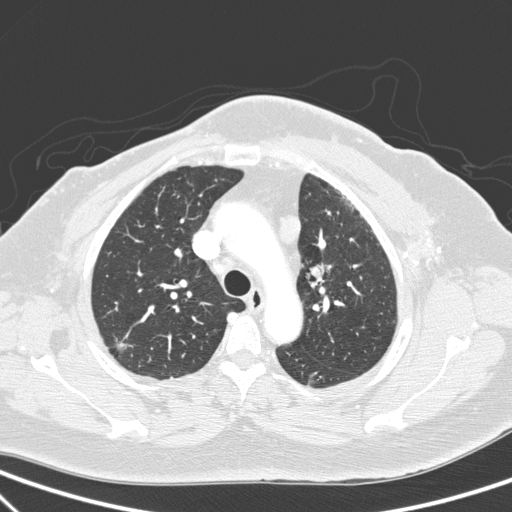
One axial slice (212 of 272, counting up from the lowest) of a chest CT acquired at 140 kVp with the D kernel; the image is 346 mm wide and the slice is 1.00 mm thick.
Pulmonary nodule outlined by all four readers; box left=115, top=341, right=127, bottom=354 (the union of the readers' outlines on this slice); median longest diameter on this slice 7.0 mm (readers' outlines 4.5–8.5 mm). Median ratings and the readers' spread, for the whole nodule: texture 5/5 (solid) at the median of four readers, spread 4/5 to 5/5 (solid); margin 4/5 at the median of four readers, spread 3/5 to 4/5; sphericity 4/5 at the median of four readers, spread 3/5 (ovoid) to 4/5; calcification absent, all four readers agreeing; internal structure soft tissue, all four readers agreeing; subtlety 5/5 at the median of four readers, spread 2–5; median malignancy likelihood 3.5/5 (readers ranged 2–5). Scale key (1–5): texture non-solid→solid, margin indistinct→circumscribed, sphericity linear→round, subtlety extremely subtle→obvious, malignancy likelihood highly unlikely→highly suspicious of cancer. Box edges are in pixels from the top-left corner of the image.